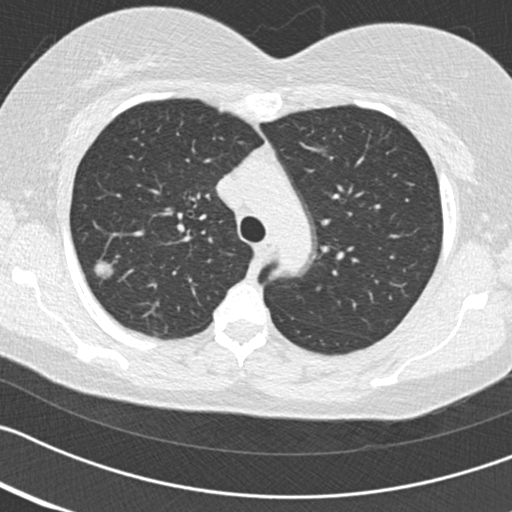
Axial chest CT slice 118 of 161 (counted from the lowest slice); tube voltage 120 kVp, convolution kernel B30f; slices 2.00 mm thick, image width 300 mm.
Pulmonary nodule at left=93, top=260, right=114, bottom=279 (box = the union of the readers' outlines on this slice), outlined by all four readers; median longest diameter on this slice 12.4 mm (readers' outlines 9.8–13.5 mm). Median ratings and the readers' spread, for the whole nodule: median texture 5/5 (solid) (readers ranged 4/5 to 5/5 (solid)); median margin 5/5 (circumscribed) (readers ranged 4/5 to 5/5 (circumscribed)); sphericity 5/5 (round), all four readers agreeing; calcification split among the readers: central calcification (two), absent (two); internal structure soft tissue, all four readers agreeing; subtlety 5/5 from all four readers; malignancy likelihood 2/5 at the median of four readers, spread 1–3. Scale key (1–5): texture non-solid→solid, margin indistinct→circumscribed, sphericity linear→round, subtlety extremely subtle→obvious, malignancy likelihood highly unlikely→highly suspicious of cancer. Box edges are in pixels from the top-left corner of the image.